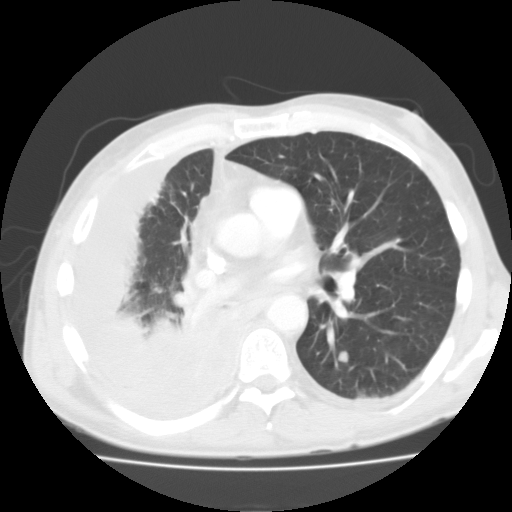
One axial slice (66 of 118, counting up from the lowest) of a chest CT acquired at 135 kVp with the FC01 kernel; the image is 361 mm wide and the slice is 3.00 mm thick.
Two pulmonary nodules on this slice, listed from the image's left to its right. (1) Pulmonary nodule, outlined by all four readers. Box on this slice left=337, top=350, right=349, bottom=363, the union of the readers' outlines on this slice; longest diameter on this slice 8.6–9.8 mm across the four outlines. The readers' ratings, as ranges where they differ, for the whole nodule: texture from 3/5 (part-solid) to 5/5 (solid) across the four readers; margin from 4/5 to 5/5 (circumscribed) across the four readers; sphericity from 4/5 to 5/5 (round) across the four readers; calcification absent, all four readers agreeing; internal structure soft tissue from all four readers; subtlety from 2/5 to 5/5 across the four readers; malignancy likelihood rated between 2 and 5 out of 5 by the four readers. (2) Pulmonary nodule at left=358, top=390, right=365, bottom=397 (box = the union of the readers' outlines on this slice), outlined by all four readers, two of them on this slice; the two outlines give a longest diameter on this slice between 6.1 and 7.0 mm. The readers' ratings, as ranges where they differ, for the whole nodule: texture from 4/5 to 5/5 (solid) across the four readers; margin from 3/5 to 5/5 (circumscribed) across the four readers; sphericity 5/5 (round) from all four readers; calcification absent from all four readers; internal structure soft tissue from all four readers; subtlety 4–5/5 (the readers disagree); malignancy likelihood 3–5/5 (the readers disagree). Scale key (1–5): texture non-solid→solid, margin indistinct→circumscribed, sphericity linear→round, subtlety extremely subtle→obvious, malignancy likelihood highly unlikely→highly suspicious of cancer. Box edges are in pixels from the top-left corner of the image.